Axial chest CT slice 233 of 300 (counted from the lowest slice); tube voltage 120 kVp, convolution kernel C; slices 2.00 mm thick, image width 366 mm.
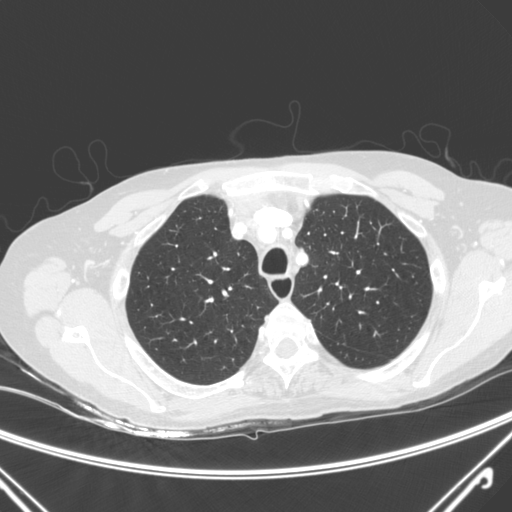
Pulmonary nodule, outlined by two of the four readers. Box on this slice left=341, top=343, right=346, bottom=345, the union of the readers' outlines on this slice; longest diameter on this slice 2.6 mm on average over the two outlines (2.0–3.2 mm). Ratings, by the readers' most common answer with dissent counted, for the whole nodule: texture 5/5 (solid) from both readers; margin 5/5 (circumscribed), both readers agreeing; sphericity split among the readers: 3/5 (ovoid) (one), 4/5 (one); calcification absent from both readers; internal structure soft tissue from both readers; subtlety split among the readers: 3/5 (one), 5/5 (one); malignancy likelihood 2/5 from both readers. Scale key (1–5): texture non-solid→solid, margin indistinct→circumscribed, sphericity linear→round, subtlety extremely subtle→obvious, malignancy likelihood highly unlikely→highly suspicious of cancer. Box edges are in pixels from the top-left corner of the image.